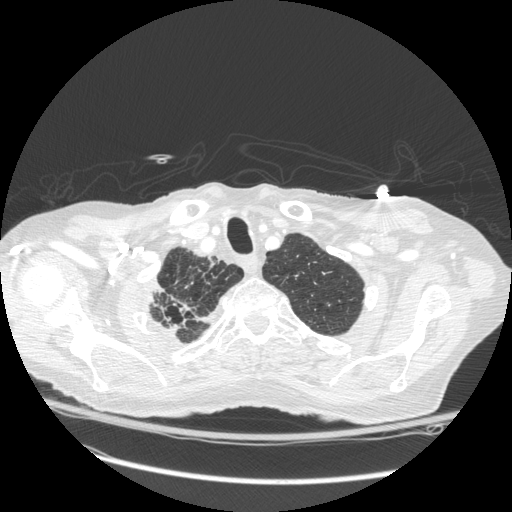
One axial slice (242 of 272, counting up from the lowest) of a chest CT acquired at 120 kVp with the STANDARD kernel; the image is 380 mm wide and the slice is 1.25 mm thick.
Pulmonary nodule, outlined by all four readers, one of them on this slice. Box on this slice left=156, top=284, right=222, bottom=334, the one reader's outline on this slice; longest diameter on this slice 52.6 mm. Median ratings and the readers' spread, for the whole nodule: texture 5/5 (solid), all four readers agreeing; margin 3/5 at the median of four readers, spread 3/5 to 5/5 (circumscribed); sphericity 3/5 (ovoid) at the median of four readers, spread 3/5 (ovoid) to 4/5; calcification absent from all four readers; internal structure soft tissue from all four readers; subtlety 5/5, all four readers agreeing; malignancy likelihood 5/5 at the median of four readers, spread 4–5. Scale key (1–5): texture non-solid→solid, margin indistinct→circumscribed, sphericity linear→round, subtlety extremely subtle→obvious, malignancy likelihood highly unlikely→highly suspicious of cancer. Box edges are in pixels from the top-left corner of the image.